Chest CT, axial plane, 120 kVp, kernel STANDARD. Slice 78/128 from the bottom of the scan; thickness 2.50 mm; image width 380 mm.
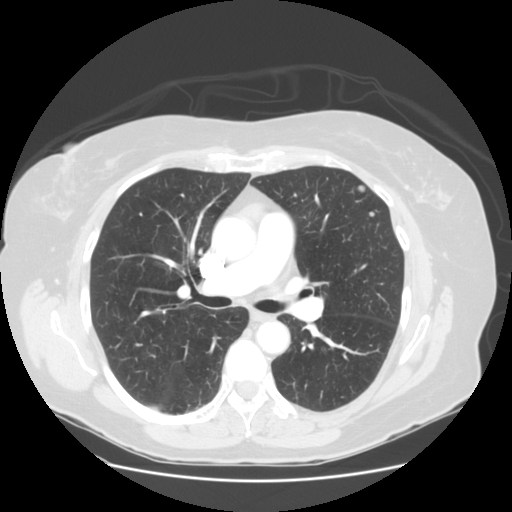
Two pulmonary nodules are outlined on this slice; from the image's left to its right: (1) Pulmonary nodule at left=356, top=185, right=366, bottom=193 (box = the union of the readers' outlines on this slice), outlined by all four readers; longest diameter on this slice 6.8 mm on average over the four outlines (5.7–7.6 mm). The readers' prevailing ratings and who disagreed, for the whole nodule: texture 5/5 (solid) from all four readers; margin 5/5 (circumscribed) from all four readers; sphericity 5/5 (round) by two of four readers; the rest gave 3/5 (ovoid) (one), 4/5 (one); calcification absent, all four readers agreeing; internal structure soft tissue, all four readers agreeing; subtlety 4/5 by two of four readers; the rest gave 3/5 (one), 5/5 (one); malignancy likelihood split among the readers: 2/5 (two), 3/5 (two). (2) Pulmonary nodule outlined by one of the four readers; box left=369, top=212, right=375, bottom=217 (that reader's outline on this slice); longest diameter on this slice 5.2 mm. Ratings by that reader, for the whole nodule: texture 5/5 (solid); margin 5/5 (circumscribed); sphericity 5/5 (round); calcification absent; internal structure soft tissue; subtlety 3/5; malignancy likelihood 2/5. Scale key (1–5): texture non-solid→solid, margin indistinct→circumscribed, sphericity linear→round, subtlety extremely subtle→obvious, malignancy likelihood highly unlikely→highly suspicious of cancer. Box edges are in pixels from the top-left corner of the image.